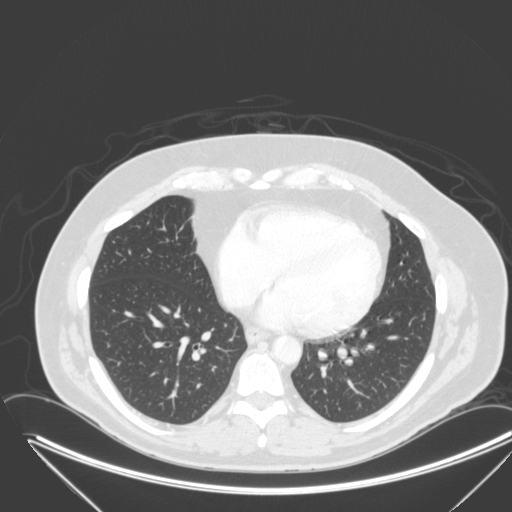
This is axial slice 122 of 315 (slice 1 is the lowest) of a chest CT; the image is 425 mm wide and the slice is 2.00 mm thick. Pulmonary nodule at left=336, top=346, right=348, bottom=360 (box = the union of the readers' outlines on this slice), outlined by all four readers; longest diameter on this slice 10.1–12.7 mm across the four outlines. Ratings across the readers, for the whole nodule: texture from 4/5 to 5/5 (solid) across the four readers; margin from 4/5 to 5/5 (circumscribed) across the four readers; sphericity from 4/5 to 5/5 (round) across the four readers; calcification absent from all four readers; internal structure soft tissue, all four readers agreeing; subtlety 3–5/5 (the readers disagree); malignancy likelihood rated between 3 and 5 out of 5 by the four readers. Scale key (1–5): texture non-solid→solid, margin indistinct→circumscribed, sphericity linear→round, subtlety extremely subtle→obvious, malignancy likelihood highly unlikely→highly suspicious of cancer. Box edges are in pixels from the top-left corner of the image.
Acquired at 120 kVp and reconstructed with the B kernel.